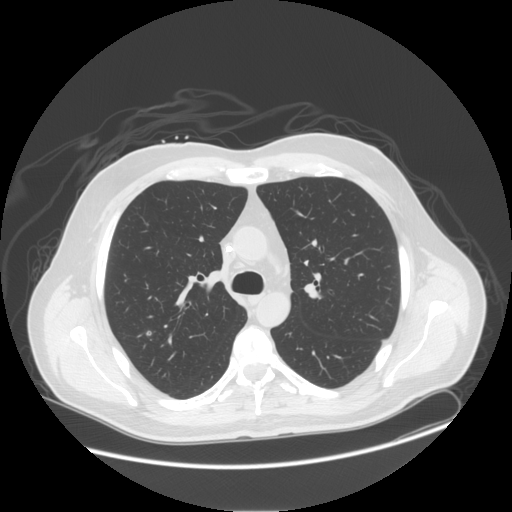
Slice 97/143 of a chest CT, counting up from the lowest; image width 440 mm, slice thickness 2.50 mm. Pulmonary nodule, outlined by one of the four readers. Box on this slice left=146, top=330, right=152, bottom=335, that reader's outline on this slice; longest diameter on this slice 6.2 mm. That reader's ratings, for the whole nodule: texture 5/5 (solid); margin 5/5 (circumscribed); sphericity 3/5 (ovoid); calcification absent; internal structure soft tissue; subtlety 3/5; malignancy likelihood 2/5. Scale key (1–5): texture non-solid→solid, margin indistinct→circumscribed, sphericity linear→round, subtlety extremely subtle→obvious, malignancy likelihood highly unlikely→highly suspicious of cancer. Box edges are in pixels from the top-left corner of the image.
Tube voltage 120 kVp; convolution kernel STANDARD.